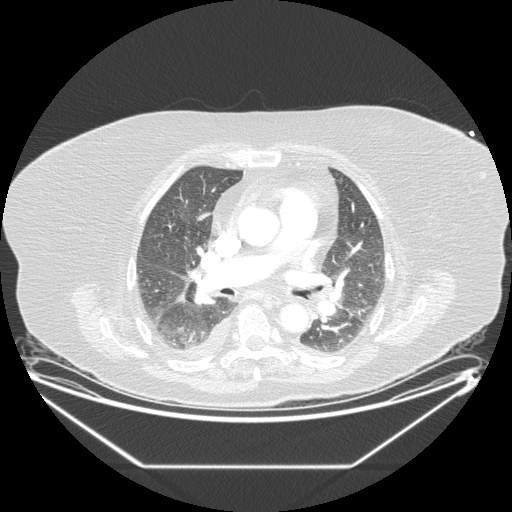
This is axial slice 108 of 206 (slice 1 is the lowest) of a chest CT; the image is 460 mm wide and the slice is 1.25 mm thick. Pulmonary nodule, outlined by three of the four readers, two of them on this slice. Box on this slice left=197, top=212, right=209, bottom=221, the union of the readers' outlines on this slice; the two outlines give a longest diameter on this slice between 10.5 and 13.5 mm. The readers' ratings, as ranges where they differ, for the whole nodule: texture from 1/5 (non-solid) to 5/5 (solid) across the three readers; margin 4/5 from all three readers; sphericity from 2/5 to 3/5 (ovoid) across the three readers; calcification absent, all three readers agreeing; internal structure soft tissue from all three readers; subtlety rated between 4 and 5 out of 5 by the three readers; malignancy likelihood 3–5/5 (the readers disagree). Scale key (1–5): texture non-solid→solid, margin indistinct→circumscribed, sphericity linear→round, subtlety extremely subtle→obvious, malignancy likelihood highly unlikely→highly suspicious of cancer. Box edges are in pixels from the top-left corner of the image.
Scan settings: 120 kVp, STANDARD reconstruction kernel.